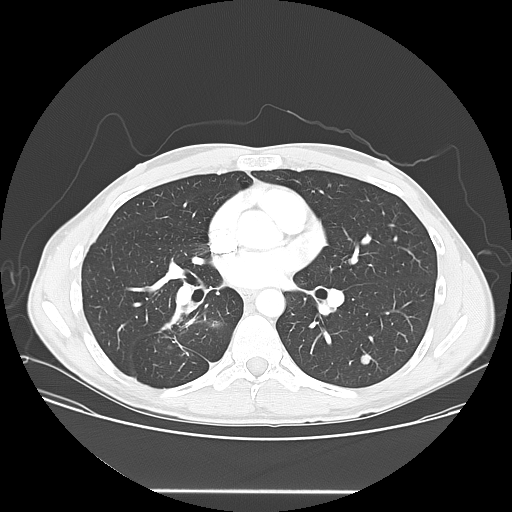
Chest CT, axial plane, 120 kVp, kernel LUNG. Slice 84/150 from the bottom of the scan; thickness 2.50 mm; image width 400 mm.
Pulmonary nodule outlined by all four readers; box left=360, top=354, right=371, bottom=365 (the union of the readers' outlines on this slice); median longest diameter on this slice 9.2 mm (readers' outlines 8.0–9.5 mm). Median ratings and the readers' spread, for the whole nodule: texture 5/5 (solid), all four readers agreeing; median margin 4.5/5 (readers ranged 4/5 to 5/5 (circumscribed)); median sphericity 4.5/5 (readers ranged 4/5 to 5/5 (round)); calcification absent from all four readers; internal structure soft tissue from all four readers; median subtlety 4/5 (readers ranged 3–5); median malignancy likelihood 3.5/5 (readers ranged 2–4). Scale key (1–5): texture non-solid→solid, margin indistinct→circumscribed, sphericity linear→round, subtlety extremely subtle→obvious, malignancy likelihood highly unlikely→highly suspicious of cancer. Box edges are in pixels from the top-left corner of the image.